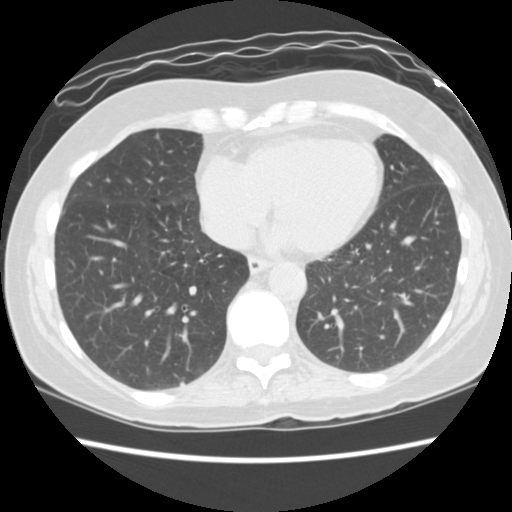
One axial slice (47 of 156, counting up from the lowest) of a chest CT acquired at 120 kVp with the STANDARD kernel; the image is 330 mm wide and the slice is 2.50 mm thick.
Two pulmonary nodules are outlined on this slice; from the image's left to its right: (1) Pulmonary nodule outlined by three of the four readers; box left=154, top=132, right=160, bottom=140 (the union of the readers' outlines on this slice); longest diameter on this slice 4.1–5.5 mm across the three outlines. Ratings across the readers, for the whole nodule: texture 5/5 (solid) from all three readers; margin from 2/5 to 5/5 (circumscribed) across the three readers; sphericity from 2/5 to 4/5 across the three readers; calcification absent, all three readers agreeing; internal structure soft tissue, all three readers agreeing; subtlety 3–5/5 (the readers disagree); malignancy likelihood rated between 2 and 3 out of 5 by the three readers. (2) Pulmonary nodule outlined by two of the four readers; box left=179, top=381, right=185, bottom=387 (the union of the readers' outlines on this slice); the two outlines give a longest diameter on this slice between 4.6 and 5.0 mm. Ratings across the readers, for the whole nodule: texture 5/5 (solid) from both readers; margin from 4/5 to 5/5 (circumscribed) across the two readers; sphericity 4/5 from both readers; calcification absent from both readers; internal structure soft tissue from both readers; subtlety rated between 4 and 5 out of 5 by the two readers; malignancy likelihood 2–3/5 (the readers disagree). Scale key (1–5): texture non-solid→solid, margin indistinct→circumscribed, sphericity linear→round, subtlety extremely subtle→obvious, malignancy likelihood highly unlikely→highly suspicious of cancer. Box edges are in pixels from the top-left corner of the image.